Axial chest CT slice 84 of 133 (counted from the lowest slice); tube voltage 120 kVp, convolution kernel STANDARD; slices 2.50 mm thick, image width 440 mm.
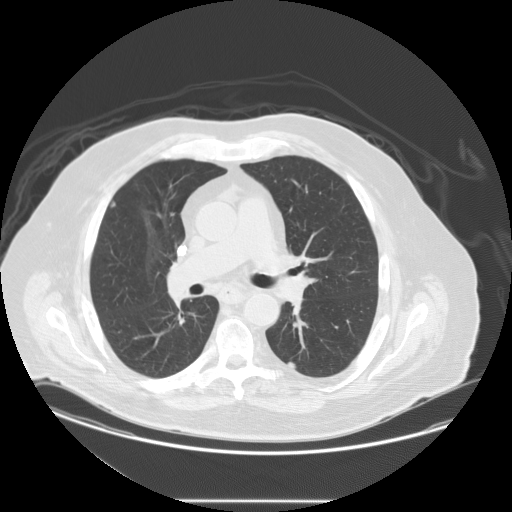
Two pulmonary nodules on this slice, listed from the image's left to its right. (1) Pulmonary nodule at left=109, top=200, right=116, bottom=208 (box = the union of the readers' outlines on this slice), outlined by two of the four readers; longest diameter on this slice 7.0 mm on average over the two outlines (6.9–7.1 mm). Ratings, by the readers' most common answer with dissent counted, for the whole nodule: texture split among the readers: 3/5 (part-solid) (one), 5/5 (solid) (one); margin split among the readers: 3/5 (one), 4/5 (one); sphericity split among the readers: 2/5 (one), 3/5 (ovoid) (one); calcification absent, both readers agreeing; internal structure soft tissue, both readers agreeing; subtlety split among the readers: 1/5 (one), 2/5 (one); malignancy likelihood split among the readers: 2/5 (one), 3/5 (one). (2) Pulmonary nodule, outlined by three of the four readers. Box on this slice left=286, top=361, right=297, bottom=370, the union of the readers' outlines on this slice; median longest diameter on this slice 9.1 mm (readers' outlines 8.5–10.1 mm). Ratings, median across the readers with their spread, for the whole nodule: texture 5/5 (solid) at the median of three readers, spread 4/5 to 5/5 (solid); margin 4/5 at the median of three readers, spread 4/5 to 5/5 (circumscribed); median sphericity 3/5 (ovoid) (readers ranged 2/5 to 3/5 (ovoid)); calcification absent, all three readers agreeing; internal structure soft tissue from all three readers; subtlety 3/5 at the median of three readers, spread 2–3; median malignancy likelihood 3/5 (readers ranged 2–3). Scale key (1–5): texture non-solid→solid, margin indistinct→circumscribed, sphericity linear→round, subtlety extremely subtle→obvious, malignancy likelihood highly unlikely→highly suspicious of cancer. Box edges are in pixels from the top-left corner of the image.